One axial slice (104 of 130, counting up from the lowest) of a chest CT acquired at 120 kVp with the LUNG kernel; the image is 360 mm wide and the slice is 2.50 mm thick.
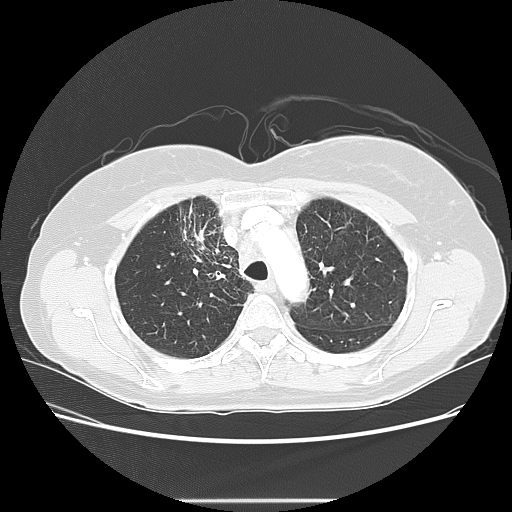
Pulmonary nodule outlined by three of the four readers, one of them on this slice; box left=184, top=230, right=202, bottom=242 (the one reader's outline on this slice); longest diameter on this slice 15.2 mm. Ratings, by the readers' most common answer with dissent counted, for the whole nodule: texture 5/5 (solid) by two of three readers; the rest gave 4/5 (one); margin split among the readers: 3/5 (one), 4/5 (one), 5/5 (circumscribed) (one); sphericity split among the readers: 3/5 (ovoid) (one), 4/5 (one), 5/5 (round) (one); calcification absent from all three readers; internal structure soft tissue, all three readers agreeing; subtlety 5/5, all three readers agreeing; most readers (two of three) put malignancy likelihood at 5/5, others 4/5 (one). Scale key (1–5): texture non-solid→solid, margin indistinct→circumscribed, sphericity linear→round, subtlety extremely subtle→obvious, malignancy likelihood highly unlikely→highly suspicious of cancer. Box edges are in pixels from the top-left corner of the image.